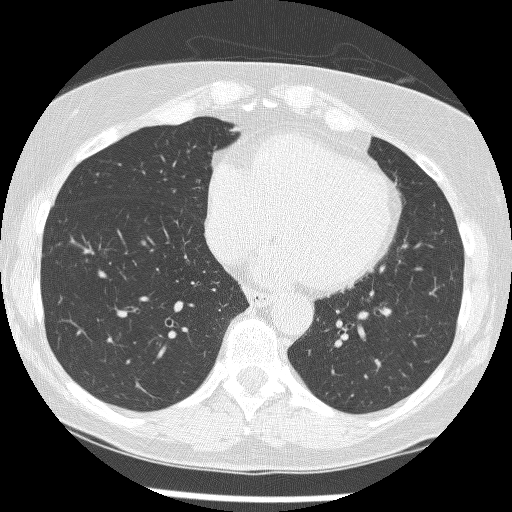
One axial slice (88 of 241, counting up from the lowest) of a chest CT acquired at 120 kVp with the BONE kernel; the image is 300 mm wide and the slice is 1.25 mm thick.
Pulmonary nodule, outlined by one of the four readers. Box on this slice left=140, top=240, right=147, bottom=247, that reader's outline on this slice; longest diameter on this slice 5.0 mm. That reader's ratings, for the whole nodule: texture 5/5 (solid); margin 4/5; sphericity 4/5; calcification absent; internal structure soft tissue; subtlety 1/5; malignancy likelihood 3/5. Scale key (1–5): texture non-solid→solid, margin indistinct→circumscribed, sphericity linear→round, subtlety extremely subtle→obvious, malignancy likelihood highly unlikely→highly suspicious of cancer. Box edges are in pixels from the top-left corner of the image.